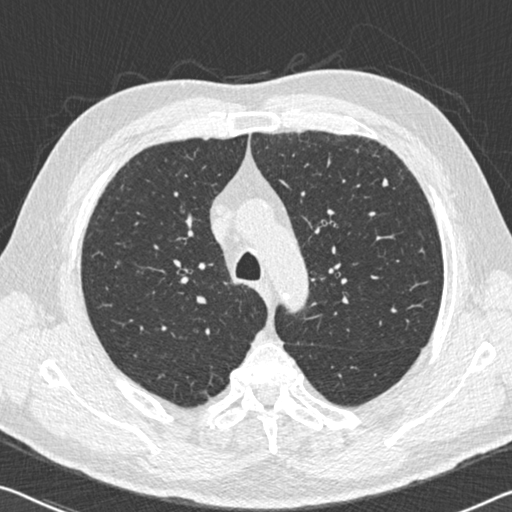
This is axial slice 421 of 536 (slice 1 is the lowest) of a chest CT; the image is 336 mm wide and the slice is 0.75 mm thick. Pulmonary nodule at left=382, top=176, right=388, bottom=187 (box = the union of the readers' outlines on this slice), outlined by three of the four readers; longest diameter on this slice 6.6 mm on average over the three outlines (6.2–7.5 mm). Ratings, by the readers' most common answer with dissent counted, for the whole nodule: texture 5/5 (solid), all three readers agreeing; most readers (two of three) put margin at 5/5 (circumscribed), others 4/5 (one); sphericity 2/5 by two of three readers; the rest gave 3/5 (ovoid) (one); calcification absent by two of three readers, non-central calcification (one); internal structure soft tissue, all three readers agreeing; subtlety split among the readers: 2/5 (one), 3/5 (one), 5/5 (one); malignancy likelihood 2/5 by two of three readers; the rest gave 3/5 (one). Scale key (1–5): texture non-solid→solid, margin indistinct→circumscribed, sphericity linear→round, subtlety extremely subtle→obvious, malignancy likelihood highly unlikely→highly suspicious of cancer. Box edges are in pixels from the top-left corner of the image.
Scan settings: 120 kVp, B30f reconstruction kernel.